Axial slice 97 of 135 of a chest CT (slice 1 is the lowest), reconstructed with the LUNG kernel at 120 kVp; 2.50 mm slice thickness and 400 mm image width.
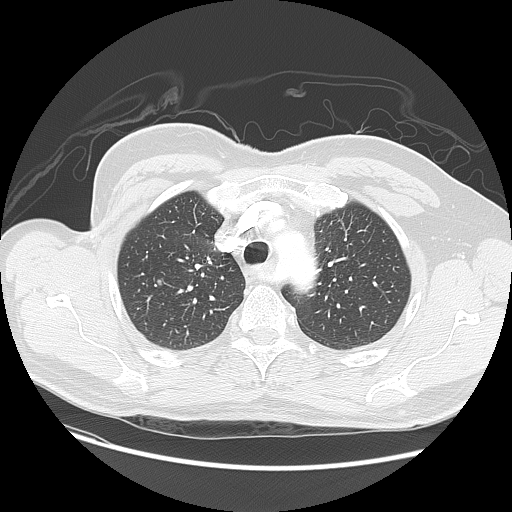
Pulmonary nodule outlined by all four readers; box left=157, top=280, right=163, bottom=287 (the union of the readers' outlines on this slice); the four outlines give a longest diameter on this slice between 4.6 and 5.9 mm. Ratings across the readers, for the whole nodule: texture 5/5 (solid) from all four readers; margin from 4/5 to 5/5 (circumscribed) across the four readers; sphericity from 4/5 to 5/5 (round) across the four readers; calcification absent from all four readers; internal structure soft tissue from all four readers; subtlety rated between 4 and 5 out of 5 by the four readers; malignancy likelihood 2–4/5 (the readers disagree). Scale key (1–5): texture non-solid→solid, margin indistinct→circumscribed, sphericity linear→round, subtlety extremely subtle→obvious, malignancy likelihood highly unlikely→highly suspicious of cancer. Box edges are in pixels from the top-left corner of the image.